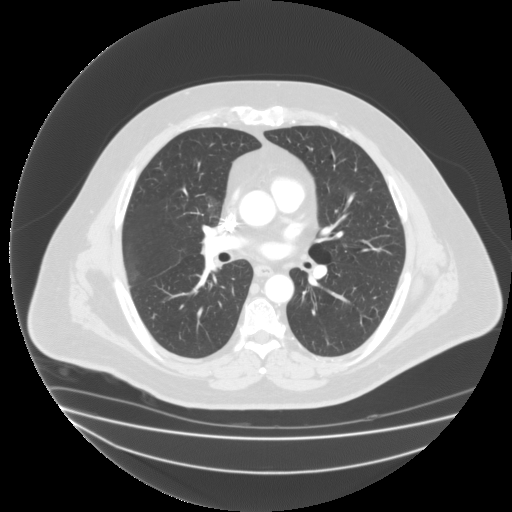
Slice 103/183 of a chest CT, counting up from the lowest; image width 484 mm, slice thickness 2.00 mm. Pulmonary nodule outlined by three of the four readers; box left=205, top=196, right=222, bottom=221 (the union of the readers' outlines on this slice); longest diameter on this slice 24.2 mm on average over the three outlines (23.3–24.6 mm). Ratings, by the readers' most common answer with dissent counted, for the whole nodule: texture 1/5 (non-solid), all three readers agreeing; margin 2/5 by two of three readers; the rest gave 3/5 (one); most readers (two of three) put sphericity at 3/5 (ovoid), others 4/5 (one); calcification absent from all three readers; internal structure soft tissue by two of three readers, fluid (one); most readers (two of three) put subtlety at 2/5, others 5/5 (one); malignancy likelihood 3/5 by two of three readers; the rest gave 4/5 (one). Scale key (1–5): texture non-solid→solid, margin indistinct→circumscribed, sphericity linear→round, subtlety extremely subtle→obvious, malignancy likelihood highly unlikely→highly suspicious of cancer. Box edges are in pixels from the top-left corner of the image.
Scan settings: 135 kVp, FC03 reconstruction kernel.